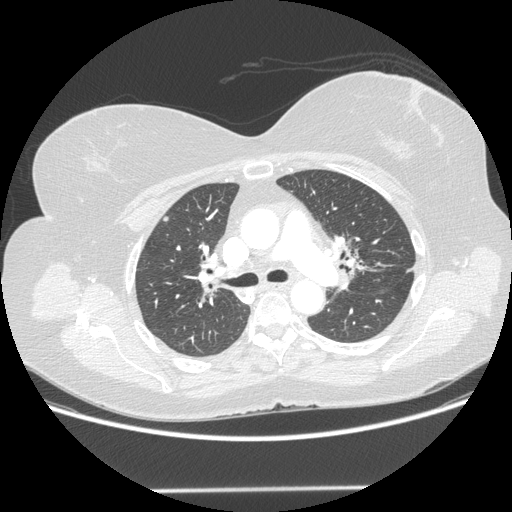
Chest CT, axial plane, 120 kVp, kernel STANDARD. Slice 133/214 from the bottom of the scan; thickness 1.25 mm; image width 400 mm.
Pulmonary nodule at left=163, top=216, right=169, bottom=222 (box = the union of the readers' outlines on this slice), outlined by three of the four readers; median longest diameter on this slice 5.2 mm (readers' outlines 5.0–5.6 mm). Median ratings and the readers' spread, for the whole nodule: texture 5/5 (solid) from all three readers; margin 5/5 (circumscribed), all three readers agreeing; median sphericity 4/5 (readers ranged 4/5 to 5/5 (round)); calcification absent, all three readers agreeing; internal structure soft tissue from all three readers; subtlety 3/5 at the median of three readers, spread 3–5; malignancy likelihood 3/5 at the median of three readers, spread 2–3. Scale key (1–5): texture non-solid→solid, margin indistinct→circumscribed, sphericity linear→round, subtlety extremely subtle→obvious, malignancy likelihood highly unlikely→highly suspicious of cancer. Box edges are in pixels from the top-left corner of the image.